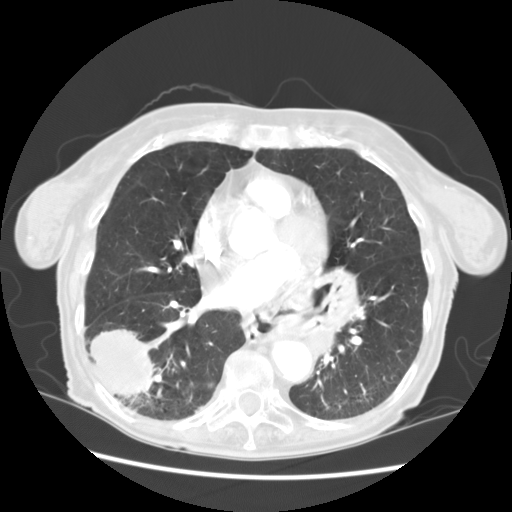
One axial slice (64 of 133, counting up from the lowest) of a chest CT acquired at 120 kVp with the STANDARD kernel; the image is 360 mm wide and the slice is 2.50 mm thick.
None of the four readers outlined a nodule of 3 mm or more on this slice.